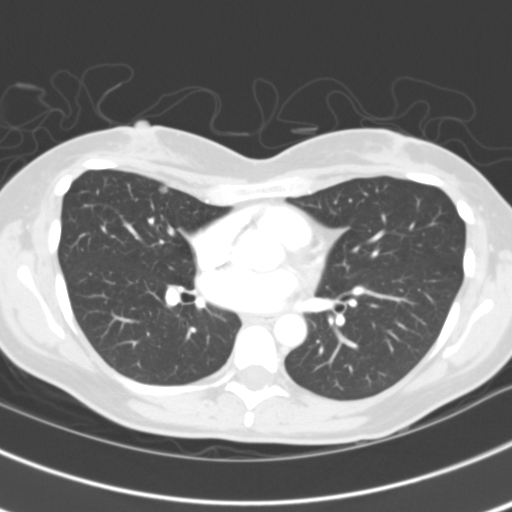
Axial slice 56 of 107 of a chest CT (slice 1 is the lowest), reconstructed with the B31f kernel at 120 kVp; 3.00 mm slice thickness and 300 mm image width.
Pulmonary nodule, outlined by three of the four readers. Box on this slice left=158, top=184, right=168, bottom=195, the union of the readers' outlines on this slice; median longest diameter on this slice 6.3 mm (readers' outlines 5.8–6.7 mm). Ratings, median across the readers with their spread, for the whole nodule: texture 2/5 at the median of three readers, spread 2/5 to 4/5; median margin 4/5 (readers ranged 2/5 to 4/5); median sphericity 4/5 (readers ranged 3/5 (ovoid) to 4/5); calcification absent, all three readers agreeing; internal structure soft tissue from all three readers; subtlety 4/5 at the median of three readers, spread 2–5; median malignancy likelihood 3/5 (readers ranged 3–4). Scale key (1–5): texture non-solid→solid, margin indistinct→circumscribed, sphericity linear→round, subtlety extremely subtle→obvious, malignancy likelihood highly unlikely→highly suspicious of cancer. Box edges are in pixels from the top-left corner of the image.